Chest CT, axial plane, 120 kVp, kernel STANDARD. Slice 106/145 from the bottom of the scan; thickness 2.50 mm; image width 400 mm.
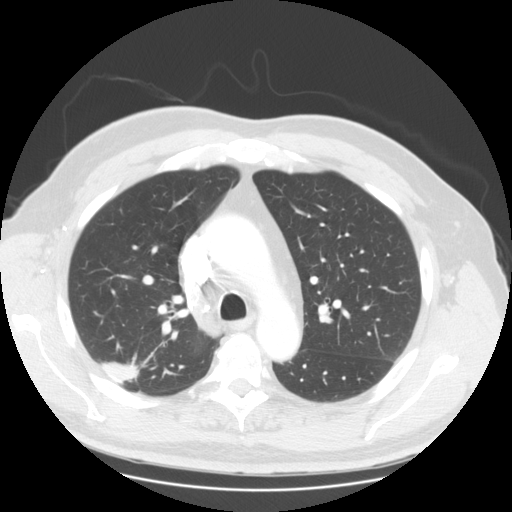
Pulmonary nodule, outlined by three of the four readers. Box on this slice left=97, top=362, right=141, bottom=385, the union of the readers' outlines on this slice; longest diameter on this slice 30.3 mm on average over the three outlines (27.5–34.2 mm). Ratings, by the readers' most common answer with dissent counted, for the whole nodule: texture 5/5 (solid) by two of three readers; the rest gave 4/5 (one); most readers (two of three) put margin at 4/5, others 2/5 (one); sphericity split among the readers: 2/5 (one), 3/5 (ovoid) (one), 5/5 (round) (one); calcification absent, all three readers agreeing; internal structure soft tissue, all three readers agreeing; subtlety 5/5, all three readers agreeing; malignancy likelihood split among the readers: 3/5 (one), 4/5 (one), 5/5 (one). Scale key (1–5): texture non-solid→solid, margin indistinct→circumscribed, sphericity linear→round, subtlety extremely subtle→obvious, malignancy likelihood highly unlikely→highly suspicious of cancer. Box edges are in pixels from the top-left corner of the image.